Axial chest CT slice 63 of 166 (counted from the lowest slice); tube voltage 120 kVp, convolution kernel STANDARD; slices 2.50 mm thick, image width 370 mm.
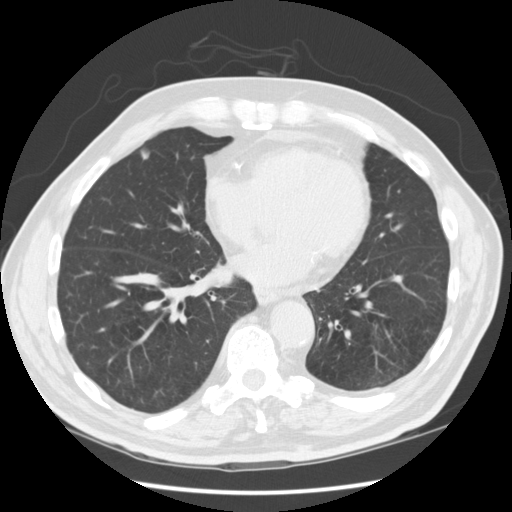
Pulmonary nodule, outlined by all four readers, three of them on this slice. Box on this slice left=141, top=147, right=151, bottom=160, the union of the readers' outlines on this slice; the three outlines give a longest diameter on this slice between 6.7 and 10.1 mm. Ratings across the readers, for the whole nodule: texture from 1/5 (non-solid) to 5/5 (solid) across the four readers; margin from 2/5 to 5/5 (circumscribed) across the four readers; sphericity from 4/5 to 5/5 (round) across the four readers; calcification absent from all four readers; internal structure soft tissue, all four readers agreeing; subtlety 1–4/5 (the readers disagree); malignancy likelihood 2/5 from all four readers. Scale key (1–5): texture non-solid→solid, margin indistinct→circumscribed, sphericity linear→round, subtlety extremely subtle→obvious, malignancy likelihood highly unlikely→highly suspicious of cancer. Box edges are in pixels from the top-left corner of the image.